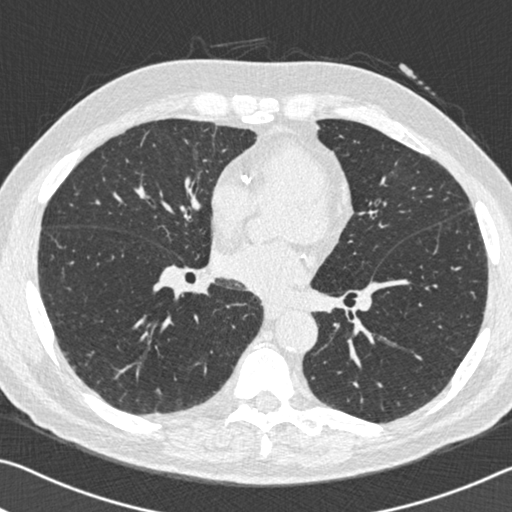
Axial slice 275 of 525 of a chest CT (slice 1 is the lowest), reconstructed with the B30f kernel at 120 kVp; 0.75 mm slice thickness and 338 mm image width.
None of the four readers outlined a nodule of 3 mm or more on this slice.